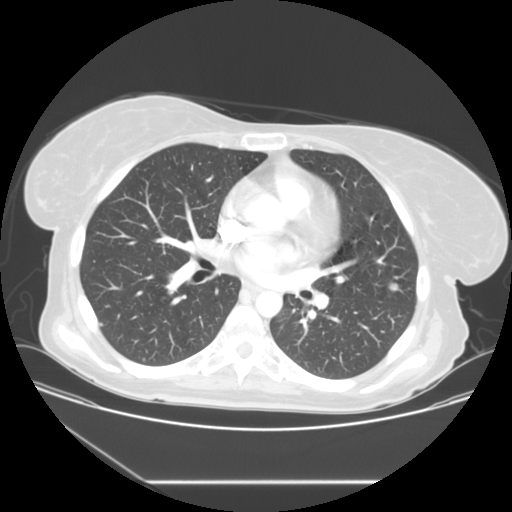
Axial chest CT slice 69 of 117 (counted from the lowest slice); 2.50 mm thick, image width 400 mm. Pulmonary nodule at left=388, top=281, right=399, bottom=292 (box = the union of the readers' outlines on this slice), outlined by all four readers; longest diameter on this slice 9.0 mm on average over the four outlines (8.0–10.2 mm). Ratings, by the readers' most common answer with dissent counted, for the whole nodule: texture 5/5 (solid) from all four readers; most readers (three of four) put margin at 5/5 (circumscribed), others 4/5 (one); sphericity split among the readers: 4/5 (two), 5/5 (round) (two); calcification absent, all four readers agreeing; internal structure soft tissue from all four readers; subtlety 5/5 by two of four readers; the rest gave 3/5 (one), 4/5 (one); malignancy likelihood 2/5 by two of four readers; the rest gave 3/5 (one), 5/5 (one). Scale key (1–5): texture non-solid→solid, margin indistinct→circumscribed, sphericity linear→round, subtlety extremely subtle→obvious, malignancy likelihood highly unlikely→highly suspicious of cancer. Box edges are in pixels from the top-left corner of the image.
Acquired at 120 kVp and reconstructed with the STANDARD kernel.